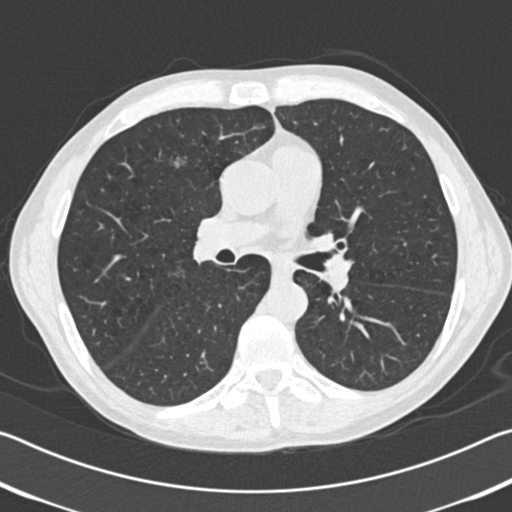
Chest CT, axial plane, 120 kVp, kernel B30f. Slice 104/192 from the bottom of the scan; thickness 2.00 mm; image width 340 mm.
Pulmonary nodule at left=172, top=156, right=184, bottom=167 (box = that reader's outline on this slice), outlined by one of the four readers; longest diameter on this slice 9.9 mm. That reader's ratings, for the whole nodule: texture 1/5 (non-solid); margin 2/5; sphericity 3/5 (ovoid); calcification absent; internal structure soft tissue; subtlety 2/5; malignancy likelihood 3/5. Scale key (1–5): texture non-solid→solid, margin indistinct→circumscribed, sphericity linear→round, subtlety extremely subtle→obvious, malignancy likelihood highly unlikely→highly suspicious of cancer. Box edges are in pixels from the top-left corner of the image.